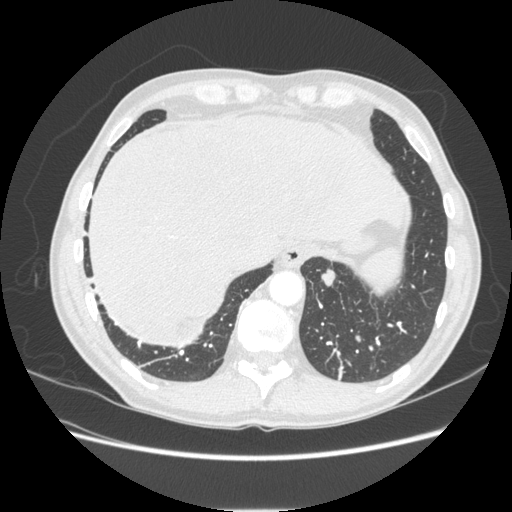
One axial slice (53 of 253, counting up from the lowest) of a chest CT acquired at 120 kVp with the STANDARD kernel; the image is 380 mm wide and the slice is 1.25 mm thick.
Two pulmonary nodules on this slice, listed from the image's left to its right. (1) Pulmonary nodule, outlined by all four readers. Box on this slice left=321, top=269, right=336, bottom=287, the union of the readers' outlines on this slice; longest diameter on this slice 13.0–13.7 mm across the four outlines. Ratings across the readers, for the whole nodule: texture 5/5 (solid) from all four readers; margin 5/5 (circumscribed) from all four readers; sphericity from 3/5 (ovoid) to 5/5 (round) across the four readers; calcification absent, all four readers agreeing; internal structure soft tissue from all four readers; subtlety 5/5, all four readers agreeing; malignancy likelihood from 3/5 to 5/5 across the four readers. (2) Pulmonary nodule outlined by all four readers; box left=354, top=334, right=361, bottom=342 (the union of the readers' outlines on this slice); the four outlines give a longest diameter on this slice between 5.7 and 7.0 mm. Ratings across the readers, for the whole nodule: texture 5/5 (solid) from all four readers; margin 5/5 (circumscribed) from all four readers; sphericity from 4/5 to 5/5 (round) across the four readers; calcification absent from all four readers; internal structure soft tissue, all four readers agreeing; subtlety 2–4/5 (the readers disagree); malignancy likelihood 2–4/5 (the readers disagree). Scale key (1–5): texture non-solid→solid, margin indistinct→circumscribed, sphericity linear→round, subtlety extremely subtle→obvious, malignancy likelihood highly unlikely→highly suspicious of cancer. Box edges are in pixels from the top-left corner of the image.